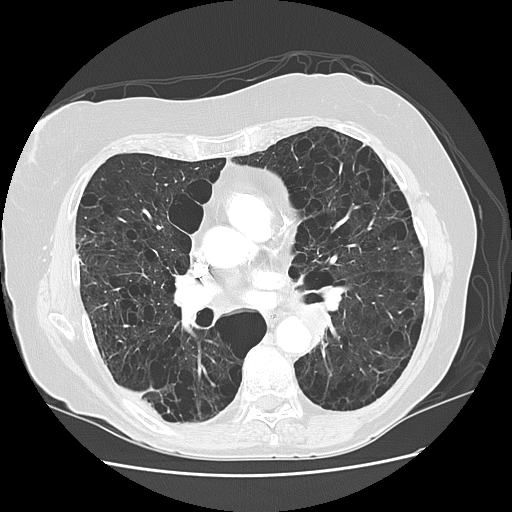
One axial slice (64 of 125, counting up from the lowest) of a chest CT acquired at 120 kVp with the LUNG kernel; the image is 360 mm wide and the slice is 2.50 mm thick.
Pulmonary nodule outlined by one of the four readers; box left=294, top=308, right=326, bottom=347 (that reader's outline on this slice); longest diameter on this slice 28.5 mm. Ratings by that reader, for the whole nodule: texture 5/5 (solid); margin 5/5 (circumscribed); sphericity 5/5 (round); calcification absent; internal structure soft tissue; subtlety 3/5; malignancy likelihood 2/5. Scale key (1–5): texture non-solid→solid, margin indistinct→circumscribed, sphericity linear→round, subtlety extremely subtle→obvious, malignancy likelihood highly unlikely→highly suspicious of cancer. Box edges are in pixels from the top-left corner of the image.